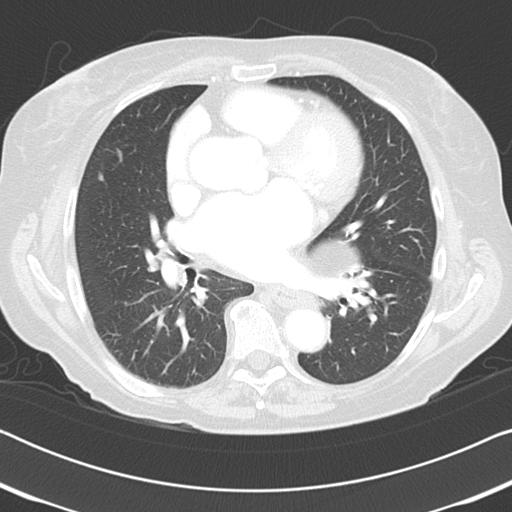
Chest CT, axial plane, 120 kVp, kernel B45f. Slice 54/96 from the bottom of the scan; thickness 3.00 mm; image width 330 mm.
Pulmonary nodule outlined by two of the four readers; box left=115, top=146, right=123, bottom=161 (the union of the readers' outlines on this slice); median longest diameter on this slice 8.1 mm (readers' outlines 5.5–10.7 mm). Median ratings and the readers' spread, for the whole nodule: texture 4.5/5 at the median of two readers, spread 4/5 to 5/5 (solid); median margin 4/5 (readers ranged 3/5 to 5/5 (circumscribed)); median sphericity 2.5/5 (readers ranged 2/5 to 3/5 (ovoid)); calcification absent, both readers agreeing; internal structure soft tissue from both readers; subtlety 3.5/5 at the median of two readers, spread 3–4; malignancy likelihood 2/5 at the median of two readers, spread 1–3. Scale key (1–5): texture non-solid→solid, margin indistinct→circumscribed, sphericity linear→round, subtlety extremely subtle→obvious, malignancy likelihood highly unlikely→highly suspicious of cancer. Box edges are in pixels from the top-left corner of the image.